One axial slice (83 of 116, counting up from the lowest) of a chest CT acquired at 135 kVp with the FC01 kernel; the image is 354 mm wide and the slice is 3.00 mm thick.
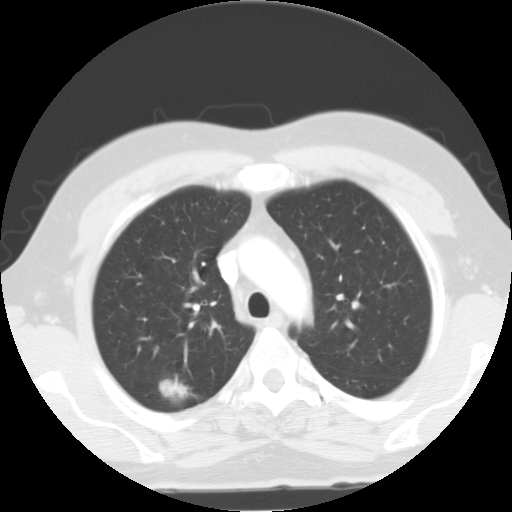
Pulmonary nodule outlined by all four readers; box left=159, top=374, right=202, bottom=406 (the union of the readers' outlines on this slice); median longest diameter on this slice 27.3 mm (readers' outlines 24.3–31.3 mm). Median ratings and the readers' spread, for the whole nodule: texture 3/5 (part-solid) at the median of four readers, spread 3/5 (part-solid) to 5/5 (solid); margin 2/5 at the median of four readers, spread 1/5 (indistinct) to 2/5; median sphericity 3/5 (ovoid) (readers ranged 2/5 to 3/5 (ovoid)); calcification absent, all four readers agreeing; internal structure soft tissue from all four readers; subtlety 5/5 at the median of four readers, spread 4–5; malignancy likelihood 3.5/5 at the median of four readers, spread 2–5. Scale key (1–5): texture non-solid→solid, margin indistinct→circumscribed, sphericity linear→round, subtlety extremely subtle→obvious, malignancy likelihood highly unlikely→highly suspicious of cancer. Box edges are in pixels from the top-left corner of the image.